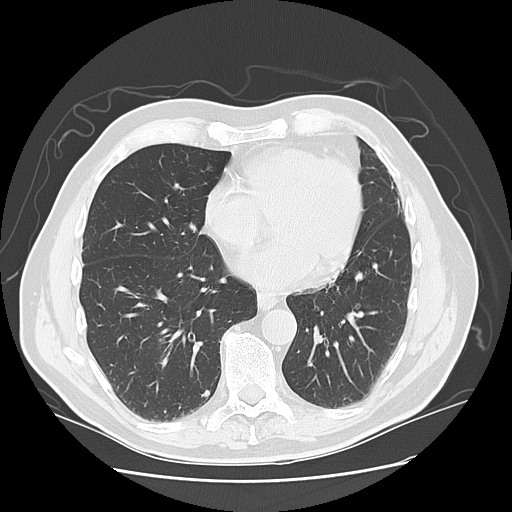
Chest CT, axial plane, 120 kVp, kernel LUNG. Slice 49/131 from the bottom of the scan; thickness 2.50 mm; image width 370 mm.
Pulmonary nodule at left=201, top=390, right=210, bottom=397 (box = the union of the readers' outlines on this slice), outlined by three of the four readers; median longest diameter on this slice 7.4 mm (readers' outlines 5.8–7.4 mm). Median ratings and the readers' spread, for the whole nodule: texture 5/5 (solid), all three readers agreeing; margin 5/5 (circumscribed) at the median of three readers, spread 4/5 to 5/5 (circumscribed); sphericity 3/5 (ovoid) at the median of three readers, spread 2/5 to 3/5 (ovoid); calcification: absent (two), solid calcification (one); internal structure soft tissue from all three readers; subtlety 4/5 at the median of three readers, spread 3–5; malignancy likelihood 1/5 at the median of three readers, spread 1–2. Scale key (1–5): texture non-solid→solid, margin indistinct→circumscribed, sphericity linear→round, subtlety extremely subtle→obvious, malignancy likelihood highly unlikely→highly suspicious of cancer. Box edges are in pixels from the top-left corner of the image.